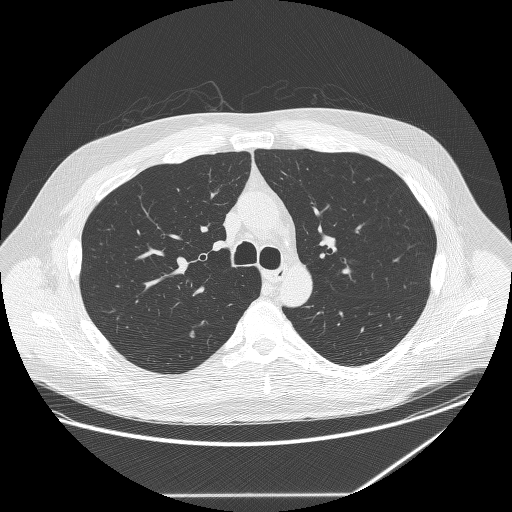
Axial slice 201 of 291 of a chest CT (slice 1 is the lowest), reconstructed with the BONE kernel at 120 kVp; 1.25 mm slice thickness and 420 mm image width.
Pulmonary nodule outlined by three of the four readers; box left=188, top=330, right=195, bottom=338 (the union of the readers' outlines on this slice); longest diameter on this slice 6.9 mm on average over the three outlines (6.2–7.7 mm). The readers' prevailing ratings and who disagreed, for the whole nodule: texture split among the readers: 1/5 (non-solid) (one), 2/5 (one), 5/5 (solid) (one); margin 3/5 by two of three readers; the rest gave 5/5 (circumscribed) (one); most readers (two of three) put sphericity at 3/5 (ovoid), others 4/5 (one); calcification absent from all three readers; internal structure soft tissue, all three readers agreeing; subtlety split among the readers: 2/5 (one), 3/5 (one), 4/5 (one); malignancy likelihood 2/5 from all three readers. Scale key (1–5): texture non-solid→solid, margin indistinct→circumscribed, sphericity linear→round, subtlety extremely subtle→obvious, malignancy likelihood highly unlikely→highly suspicious of cancer. Box edges are in pixels from the top-left corner of the image.